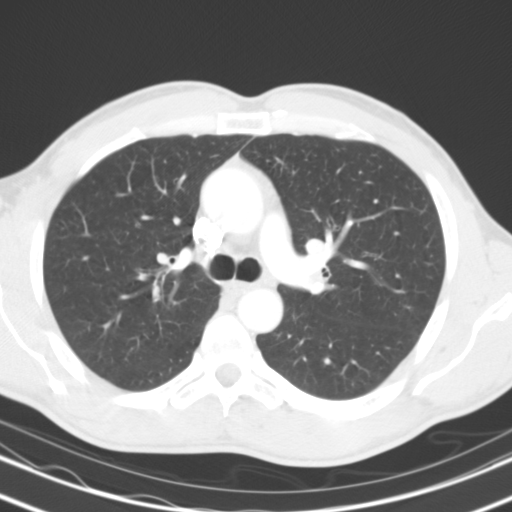
Axial slice 101 of 143 of a chest CT (slice 1 is the lowest), reconstructed with the B31s kernel at 130 kVp; 3.00 mm slice thickness and 325 mm image width.
No nodule of 3 mm or larger was outlined by any of the four readers on this slice.